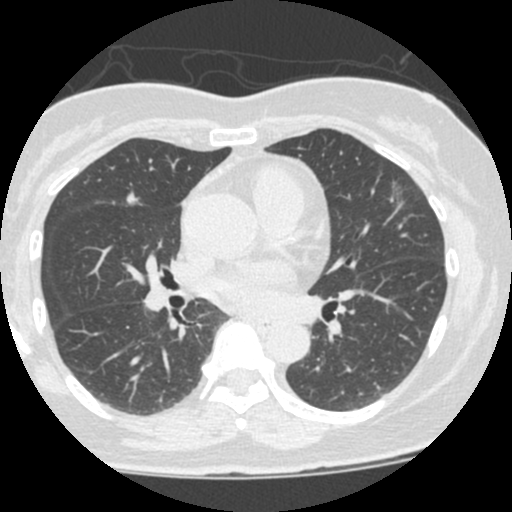
Axial chest CT slice 280 of 490 (counted from the lowest slice); tube voltage 120 kVp, convolution kernel STANDARD; slices 1.25 mm thick, image width 280 mm.
Pulmonary nodule at left=387, top=180, right=411, bottom=217 (box = the union of the readers' outlines on this slice), outlined by two of the four readers; median longest diameter on this slice 18.8 mm (readers' outlines 17.2–20.4 mm). Median ratings and the readers' spread, for the whole nodule: texture 1/5 (non-solid) from both readers; median margin 1.5/5 (readers ranged 1/5 (indistinct) to 2/5); median sphericity 3.5/5 (readers ranged 2/5 to 5/5 (round)); calcification absent from both readers; internal structure soft tissue from both readers; median subtlety 3/5 (readers ranged 1–5); malignancy likelihood 2.5/5 at the median of two readers, spread 2–3. Scale key (1–5): texture non-solid→solid, margin indistinct→circumscribed, sphericity linear→round, subtlety extremely subtle→obvious, malignancy likelihood highly unlikely→highly suspicious of cancer. Box edges are in pixels from the top-left corner of the image.